Axial slice 374 of 590 of a chest CT (slice 1 is the lowest), reconstructed with the B kernel at 120 kVp; 0.90 mm slice thickness and 321 mm image width.
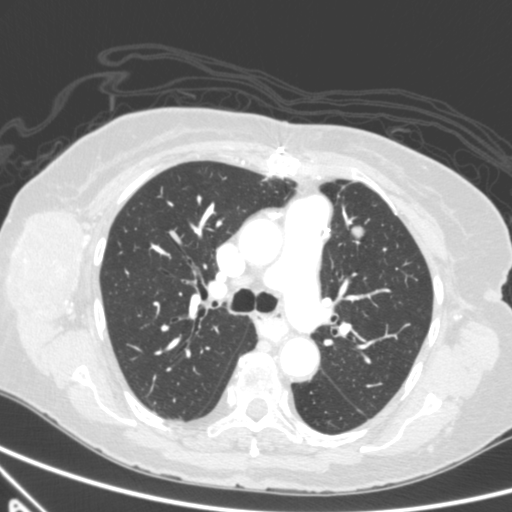
Pulmonary nodule outlined by all four readers; box left=350, top=225, right=365, bottom=239 (the union of the readers' outlines on this slice); longest diameter on this slice 8.7–10.7 mm across the four outlines. The readers' ratings, as ranges where they differ, for the whole nodule: texture 5/5 (solid), all four readers agreeing; margin from 3/5 to 5/5 (circumscribed) across the four readers; sphericity from 3/5 (ovoid) to 4/5 across the four readers; calcification absent, all four readers agreeing; internal structure soft tissue from all four readers; subtlety rated between 4 and 5 out of 5 by the four readers; malignancy likelihood rated between 3 and 5 out of 5 by the four readers. Scale key (1–5): texture non-solid→solid, margin indistinct→circumscribed, sphericity linear→round, subtlety extremely subtle→obvious, malignancy likelihood highly unlikely→highly suspicious of cancer. Box edges are in pixels from the top-left corner of the image.